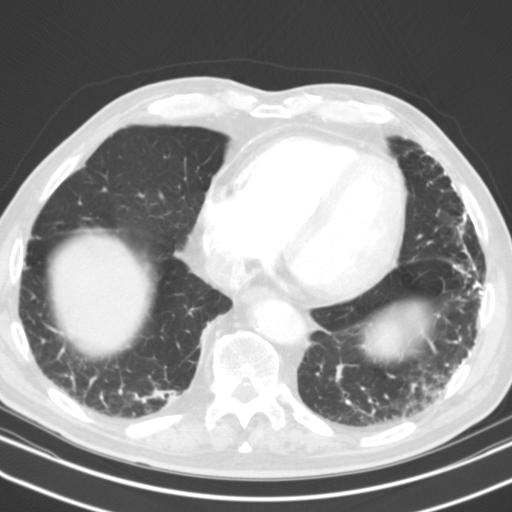
Slice 49/127 of a chest CT, counting up from the lowest; image width 342 mm, slice thickness 3.00 mm. Pulmonary nodule at left=156, top=391, right=178, bottom=407 (box = the one reader's outline on this slice), outlined by two of the four readers, one of them on this slice; longest diameter on this slice 15.3 mm. Median ratings and the readers' spread, for the whole nodule: texture 5/5 (solid), both readers agreeing; margin 4/5 from both readers; sphericity 2.5/5 at the median of two readers, spread 2/5 to 3/5 (ovoid); calcification absent from both readers; internal structure soft tissue, both readers agreeing; subtlety 5/5, both readers agreeing; median malignancy likelihood 2.5/5 (readers ranged 2–3). Scale key (1–5): texture non-solid→solid, margin indistinct→circumscribed, sphericity linear→round, subtlety extremely subtle→obvious, malignancy likelihood highly unlikely→highly suspicious of cancer. Box edges are in pixels from the top-left corner of the image.
Tube voltage 130 kVp; convolution kernel B31s.